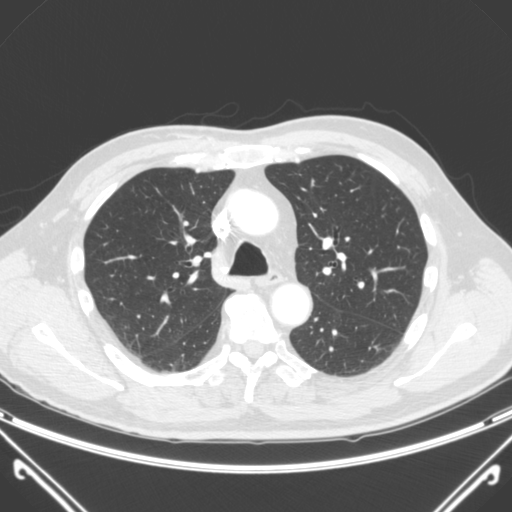
Chest CT, axial plane, 120 kVp, kernel B. Slice 182/285 from the bottom of the scan; thickness 2.00 mm; image width 383 mm.
No nodule 3 mm or larger was outlined here by any reader.